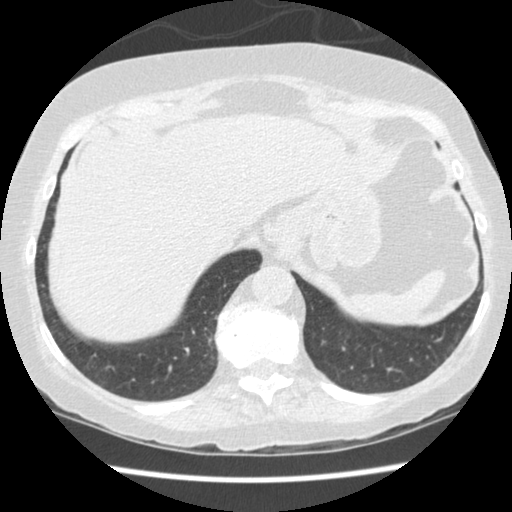
Axial chest CT slice 64 of 458 (counted from the lowest slice); 1.25 mm thick, image width 320 mm. Pulmonary nodule at left=41, top=284, right=45, bottom=288 (box = that reader's outline on this slice), outlined by one of the four readers; longest diameter on this slice 2.8 mm. That reader's ratings, for the whole nodule: texture 5/5 (solid); margin 4/5; sphericity 3/5 (ovoid); calcification absent; internal structure soft tissue; subtlety 3/5; malignancy likelihood 1/5. Scale key (1–5): texture non-solid→solid, margin indistinct→circumscribed, sphericity linear→round, subtlety extremely subtle→obvious, malignancy likelihood highly unlikely→highly suspicious of cancer. Box edges are in pixels from the top-left corner of the image.
Tube voltage 120 kVp; convolution kernel STANDARD.